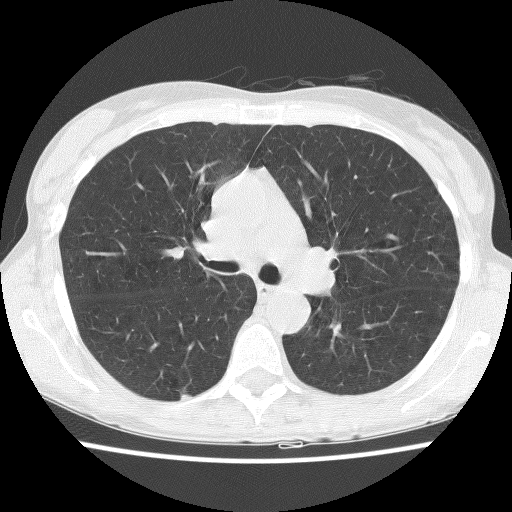
Axial slice 80 of 123 of a chest CT (slice 1 is the lowest), reconstructed with the BONE kernel at 140 kVp; 2.50 mm slice thickness and 300 mm image width.
Pulmonary nodule outlined by one of the four readers; box left=181, top=394, right=192, bottom=399 (that reader's outline on this slice); longest diameter on this slice 6.7 mm. Ratings by that reader, for the whole nodule: texture 5/5 (solid); margin 5/5 (circumscribed); sphericity 5/5 (round); calcification absent; internal structure soft tissue; subtlety 5/5; malignancy likelihood 2/5. Scale key (1–5): texture non-solid→solid, margin indistinct→circumscribed, sphericity linear→round, subtlety extremely subtle→obvious, malignancy likelihood highly unlikely→highly suspicious of cancer. Box edges are in pixels from the top-left corner of the image.